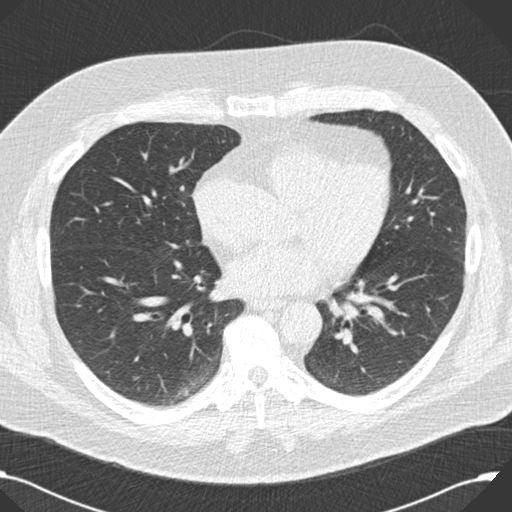
One axial slice (76 of 176, counting up from the lowest) of a chest CT acquired at 120 kVp with the B30f kernel; the image is 380 mm wide and the slice is 2.00 mm thick.
None of the four readers outlined a nodule of 3 mm or more on this slice.